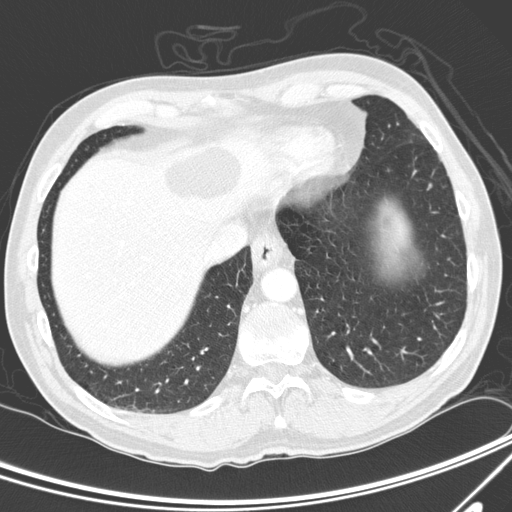
One axial slice (61 of 300, counting up from the lowest) of a chest CT acquired at 120 kVp with the D kernel; the image is 347 mm wide and the slice is 2.00 mm thick.
Pulmonary nodule outlined by one of the four readers; box left=427, top=183, right=432, bottom=190 (that reader's outline on this slice); longest diameter on this slice 5.5 mm. Ratings by that reader, for the whole nodule: texture 5/5 (solid); margin 4/5; sphericity 3/5 (ovoid); calcification absent; internal structure soft tissue; subtlety 4/5; malignancy likelihood 2/5. Scale key (1–5): texture non-solid→solid, margin indistinct→circumscribed, sphericity linear→round, subtlety extremely subtle→obvious, malignancy likelihood highly unlikely→highly suspicious of cancer. Box edges are in pixels from the top-left corner of the image.